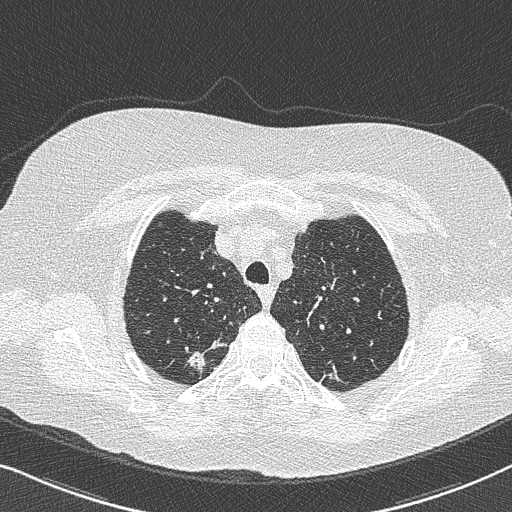
Axial chest CT slice 594 of 733 (counted from the lowest slice); 0.60 mm thick, image width 326 mm. Pulmonary nodule at left=187, top=338, right=228, bottom=374 (box = the union of the readers' outlines on this slice), outlined by all four readers; median longest diameter on this slice 13.8 mm (readers' outlines 11.5–28.3 mm). Median ratings and the readers' spread, for the whole nodule: median texture 5/5 (solid) (readers ranged 4/5 to 5/5 (solid)); margin 3/5 at the median of four readers, spread 1/5 (indistinct) to 4/5; sphericity 3/5 (ovoid) at the median of four readers, spread 2/5 to 5/5 (round); calcification absent, all four readers agreeing; internal structure soft tissue from all four readers; median subtlety 5/5 (readers ranged 4–5); malignancy likelihood 4/5 at the median of four readers, spread 4–5. Scale key (1–5): texture non-solid→solid, margin indistinct→circumscribed, sphericity linear→round, subtlety extremely subtle→obvious, malignancy likelihood highly unlikely→highly suspicious of cancer. Box edges are in pixels from the top-left corner of the image.
Tube voltage 120 kVp; convolution kernel B50f.